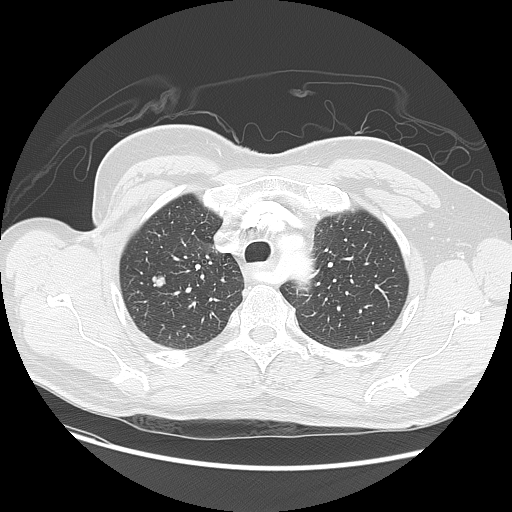
This is axial slice 98 of 135 (slice 1 is the lowest) of a chest CT; the image is 400 mm wide and the slice is 2.50 mm thick. Pulmonary nodule, outlined by all four readers. Box on this slice left=152, top=275, right=166, bottom=287, the union of the readers' outlines on this slice; median longest diameter on this slice 11.8 mm (readers' outlines 10.0–11.9 mm). Median ratings and the readers' spread, for the whole nodule: texture 5/5 (solid), all four readers agreeing; median margin 5/5 (circumscribed) (readers ranged 4/5 to 5/5 (circumscribed)); median sphericity 4/5 (readers ranged 4/5 to 5/5 (round)); calcification absent from all four readers; internal structure soft tissue, all four readers agreeing; subtlety 5/5 at the median of four readers, spread 4–5; median malignancy likelihood 4/5 (readers ranged 2–4). Scale key (1–5): texture non-solid→solid, margin indistinct→circumscribed, sphericity linear→round, subtlety extremely subtle→obvious, malignancy likelihood highly unlikely→highly suspicious of cancer. Box edges are in pixels from the top-left corner of the image.
Tube voltage 120 kVp; convolution kernel LUNG.